Axial slice 505 of 764 of a chest CT (slice 1 is the lowest), reconstructed with the B31f kernel at 120 kVp; 1.00 mm slice thickness and 331 mm image width.
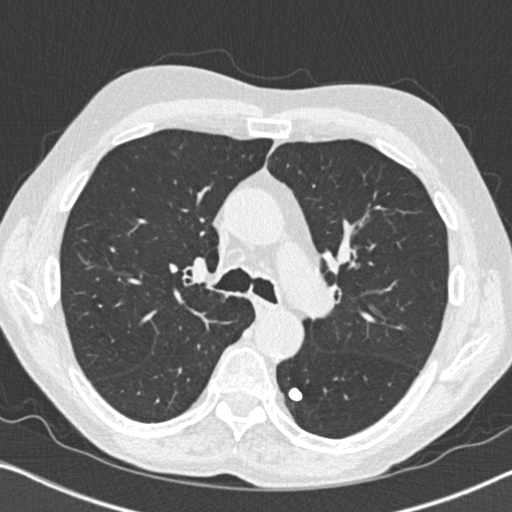
Pulmonary nodule at left=287, top=386, right=304, bottom=402 (box = the union of the readers' outlines on this slice), outlined by all four readers; the four outlines give a longest diameter on this slice between 9.9 and 12.1 mm. The readers' ratings, as ranges where they differ, for the whole nodule: texture 5/5 (solid) from all four readers; margin 5/5 (circumscribed) from all four readers; sphericity from 4/5 to 5/5 (round) across the four readers; calcification solid calcification from all four readers; internal structure soft tissue, all four readers agreeing; subtlety 5/5, all four readers agreeing; malignancy likelihood 1/5, all four readers agreeing. Scale key (1–5): texture non-solid→solid, margin indistinct→circumscribed, sphericity linear→round, subtlety extremely subtle→obvious, malignancy likelihood highly unlikely→highly suspicious of cancer. Box edges are in pixels from the top-left corner of the image.